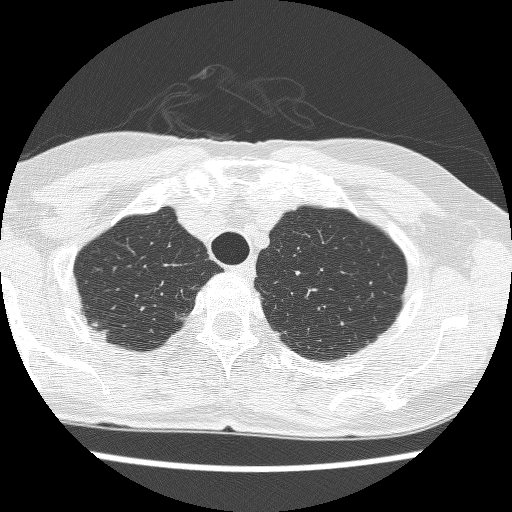
One axial slice (204 of 241, counting up from the lowest) of a chest CT acquired at 120 kVp with the BONE kernel; the image is 300 mm wide and the slice is 1.25 mm thick.
Pulmonary nodule outlined by two of the four readers, one of them on this slice; box left=174, top=314, right=188, bottom=322 (the one reader's outline on this slice); longest diameter on this slice 8.7 mm. Ratings, by the readers' most common answer with dissent counted, for the whole nodule: texture split among the readers: 4/5 (one), 5/5 (solid) (one); margin split among the readers: 4/5 (one), 5/5 (circumscribed) (one); sphericity split among the readers: 4/5 (one), 5/5 (round) (one); calcification absent, both readers agreeing; internal structure soft tissue from both readers; subtlety split among the readers: 4/5 (one), 5/5 (one); malignancy likelihood 4/5, both readers agreeing. Scale key (1–5): texture non-solid→solid, margin indistinct→circumscribed, sphericity linear→round, subtlety extremely subtle→obvious, malignancy likelihood highly unlikely→highly suspicious of cancer. Box edges are in pixels from the top-left corner of the image.